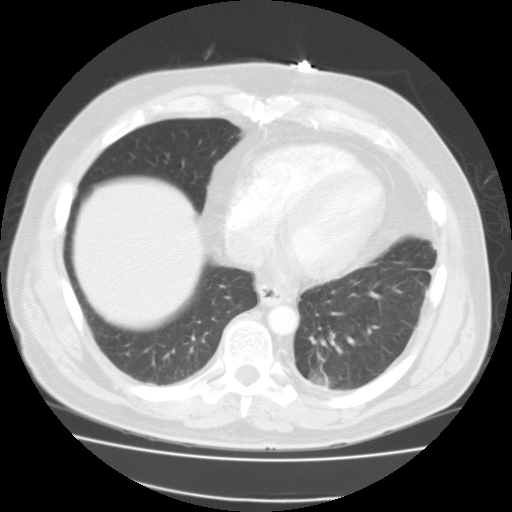
Slice 47/115 of a chest CT, counting up from the lowest; image width 400 mm, slice thickness 3.00 mm. Pulmonary nodule at left=308, top=369, right=333, bottom=388 (box = the union of the readers' outlines on this slice), outlined by all four readers, two of them on this slice; longest diameter on this slice 6.4–21.7 mm across the two outlines. Ratings across the readers, for the whole nodule: texture from 4/5 to 5/5 (solid) across the four readers; margin from 2/5 to 4/5 across the four readers; sphericity from 2/5 to 4/5 across the four readers; calcification split among the readers: non-central calcification (two), absent (two); internal structure soft tissue, all four readers agreeing; subtlety 5/5, all four readers agreeing; malignancy likelihood from 2/5 to 5/5 across the four readers. Scale key (1–5): texture non-solid→solid, margin indistinct→circumscribed, sphericity linear→round, subtlety extremely subtle→obvious, malignancy likelihood highly unlikely→highly suspicious of cancer. Box edges are in pixels from the top-left corner of the image.
Acquired at 135 kVp and reconstructed with the FC01 kernel.